Axial chest CT slice 94 of 177 (counted from the lowest slice); tube voltage 120 kVp, convolution kernel B30f; slices 2.00 mm thick, image width 329 mm.
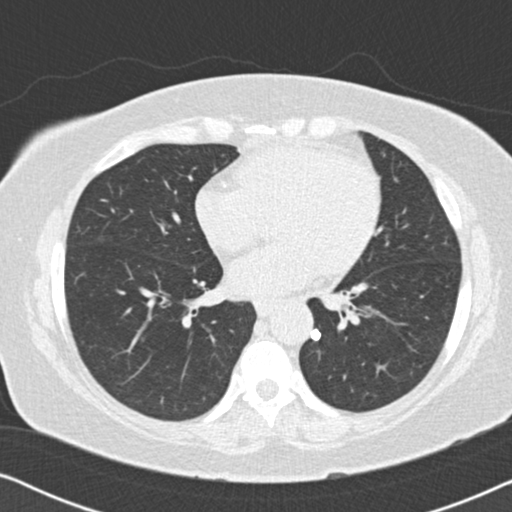
Pulmonary nodule, outlined by two of the four readers. Box on this slice left=312, top=330, right=320, bottom=339, the union of the readers' outlines on this slice; median longest diameter on this slice 6.1 mm (readers' outlines 6.1 mm). Ratings, median across the readers with their spread, for the whole nodule: texture 5/5 (solid) from both readers; margin 5/5 (circumscribed), both readers agreeing; sphericity 5/5 (round), both readers agreeing; calcification solid calcification from both readers; internal structure soft tissue, both readers agreeing; median subtlety 4.5/5 (readers ranged 4–5); malignancy likelihood 1/5, both readers agreeing. Scale key (1–5): texture non-solid→solid, margin indistinct→circumscribed, sphericity linear→round, subtlety extremely subtle→obvious, malignancy likelihood highly unlikely→highly suspicious of cancer. Box edges are in pixels from the top-left corner of the image.